Axial slice 337 of 461 of a chest CT (slice 1 is the lowest), reconstructed with the STANDARD kernel at 120 kVp; 1.25 mm slice thickness and 400 mm image width.
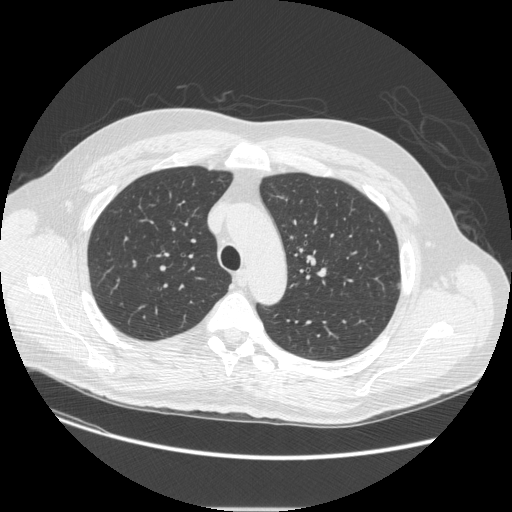
Pulmonary nodule at left=397, top=283, right=401, bottom=290 (box = that reader's outline on this slice), outlined by one of the four readers; longest diameter on this slice 5.9 mm. Ratings by that reader, for the whole nodule: texture 4/5; margin 4/5; sphericity 3/5 (ovoid); calcification absent; internal structure soft tissue; subtlety 5/5; malignancy likelihood 2/5. Scale key (1–5): texture non-solid→solid, margin indistinct→circumscribed, sphericity linear→round, subtlety extremely subtle→obvious, malignancy likelihood highly unlikely→highly suspicious of cancer. Box edges are in pixels from the top-left corner of the image.